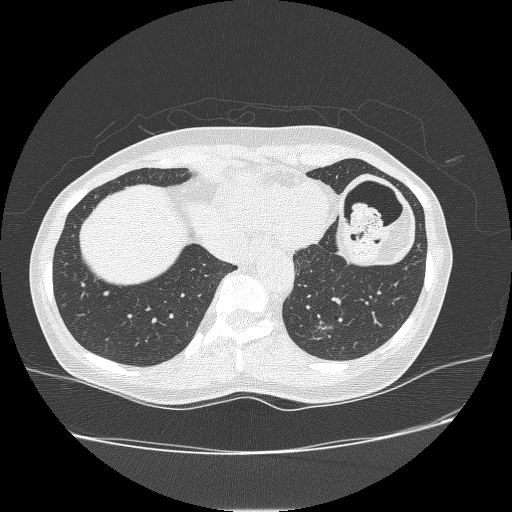
Chest CT, axial plane, 120 kVp, kernel BONE. Slice 79/238 from the bottom of the scan; thickness 1.25 mm; image width 360 mm.
Pulmonary nodule outlined by two of the four readers, one of them on this slice; box left=316, top=319, right=334, bottom=333 (the one reader's outline on this slice); longest diameter on this slice 12.7 mm. The readers' prevailing ratings and who disagreed, for the whole nodule: texture 1/5 (non-solid) from both readers; margin 1/5 (indistinct), both readers agreeing; sphericity split among the readers: 4/5 (one), 5/5 (round) (one); calcification absent, both readers agreeing; internal structure soft tissue from both readers; subtlety split among the readers: 2/5 (one), 4/5 (one); malignancy likelihood 3/5, both readers agreeing. Scale key (1–5): texture non-solid→solid, margin indistinct→circumscribed, sphericity linear→round, subtlety extremely subtle→obvious, malignancy likelihood highly unlikely→highly suspicious of cancer. Box edges are in pixels from the top-left corner of the image.